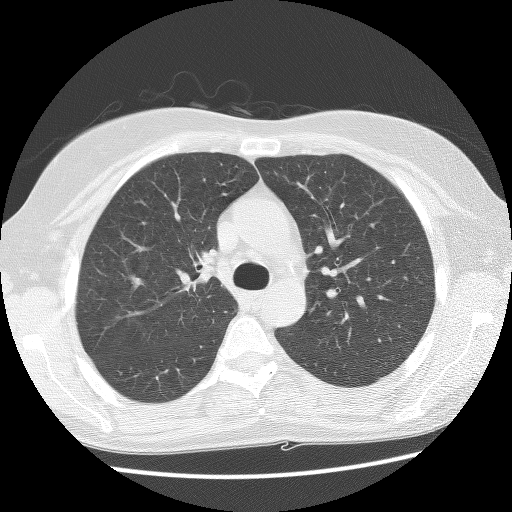
One axial slice (97 of 132, counting up from the lowest) of a chest CT acquired at 140 kVp with the BONE kernel; the image is 330 mm wide and the slice is 2.50 mm thick.
The readers outlined no nodule of 3 mm or more on this slice.